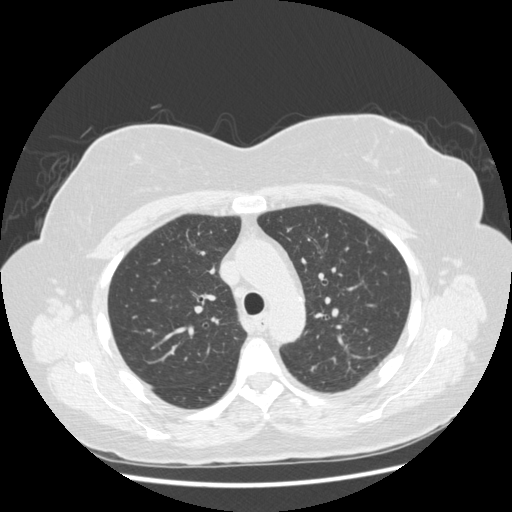
Chest CT, axial plane, 120 kVp, kernel STANDARD. Slice 331/481 from the bottom of the scan; thickness 1.25 mm; image width 360 mm.
Pulmonary nodule, outlined by one of the four readers. Box on this slice left=312, top=365, right=317, bottom=369, that reader's outline on this slice; longest diameter on this slice 4.1 mm. Ratings by that reader, for the whole nodule: texture 4/5; margin 4/5; sphericity 4/5; calcification absent; internal structure soft tissue; subtlety 5/5; malignancy likelihood 3/5. Scale key (1–5): texture non-solid→solid, margin indistinct→circumscribed, sphericity linear→round, subtlety extremely subtle→obvious, malignancy likelihood highly unlikely→highly suspicious of cancer. Box edges are in pixels from the top-left corner of the image.